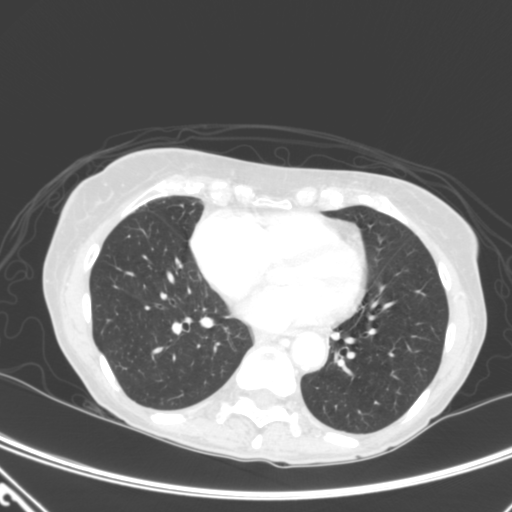
Slice 133/320 of a chest CT, counting up from the lowest; image width 339 mm, slice thickness 2.00 mm. This slice carries no reader outline of a nodule 3 mm or larger.
Acquired at 120 kVp and reconstructed with the B kernel.